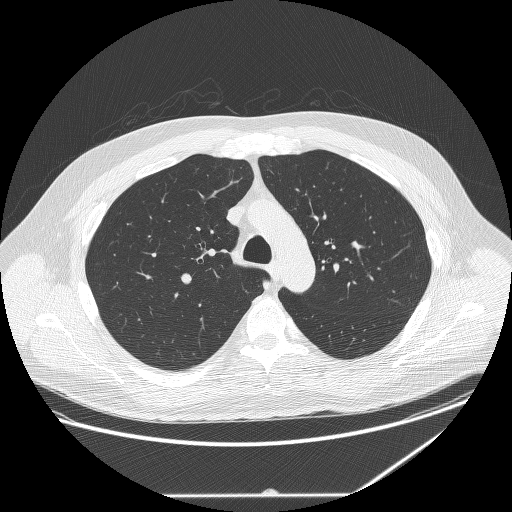
One axial slice (215 of 291, counting up from the lowest) of a chest CT acquired at 120 kVp with the BONE kernel; the image is 420 mm wide and the slice is 1.25 mm thick.
None of the four readers outlined a nodule of 3 mm or more on this slice.